One axial slice (82 of 209, counting up from the lowest) of a chest CT acquired at 120 kVp with the BONE kernel; the image is 316 mm wide and the slice is 1.25 mm thick.
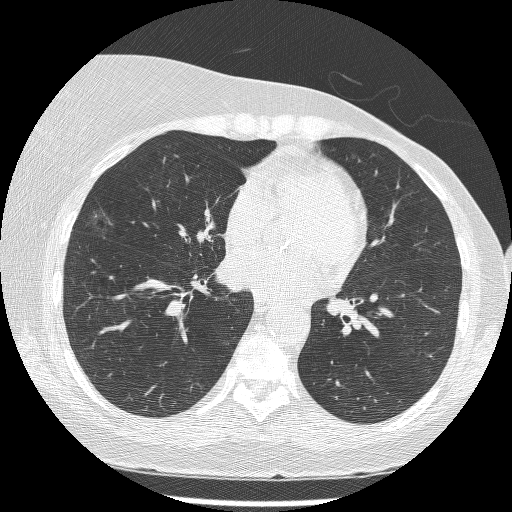
Three pulmonary nodules are outlined on this slice; from the image's left to its right: (1) Pulmonary nodule at left=85, top=208, right=113, bottom=239 (box = the union of the readers' outlines on this slice), outlined by three of the four readers, two of them on this slice; the two outlines give a longest diameter on this slice between 18.4 and 19.8 mm. Ratings across the readers, for the whole nodule: texture 1/5 (non-solid), all three readers agreeing; margin 1/5 (indistinct) from all three readers; sphericity from 3/5 (ovoid) to 4/5 across the three readers; calcification absent, all three readers agreeing; internal structure soft tissue, all three readers agreeing; subtlety 1–3/5 (the readers disagree); malignancy likelihood rated between 3 and 5 out of 5 by the three readers. (2) Pulmonary nodule, outlined by three of the four readers. Box on this slice left=195, top=221, right=215, bottom=245, the union of the readers' outlines on this slice; the three outlines give a longest diameter on this slice between 7.2 and 16.8 mm. The readers' ratings, as ranges where they differ, for the whole nodule: texture 5/5 (solid) from all three readers; margin from 4/5 to 5/5 (circumscribed) across the three readers; sphericity from 3/5 (ovoid) to 4/5 across the three readers; calcification absent from all three readers; internal structure soft tissue from all three readers; subtlety 5/5, all three readers agreeing; malignancy likelihood 5/5 from all three readers. (3) Pulmonary nodule outlined by one of the four readers; box left=352, top=154, right=356, bottom=159 (that reader's outline on this slice); longest diameter on this slice 3.6 mm. That reader's ratings, for the whole nodule: texture 3/5 (part-solid); margin 1/5 (indistinct); sphericity 3/5 (ovoid); calcification absent; internal structure soft tissue; subtlety 3/5; malignancy likelihood 3/5. Scale key (1–5): texture non-solid→solid, margin indistinct→circumscribed, sphericity linear→round, subtlety extremely subtle→obvious, malignancy likelihood highly unlikely→highly suspicious of cancer. Box edges are in pixels from the top-left corner of the image.